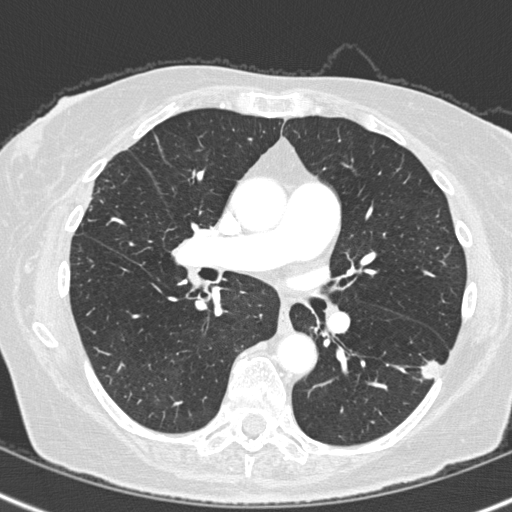
Slice 175/308 of a chest CT, counting up from the lowest; image width 300 mm, slice thickness 1.00 mm. Pulmonary nodule at left=419, top=358, right=444, bottom=379 (box = the union of the readers' outlines on this slice), outlined by all four readers; longest diameter on this slice 13.1–15.0 mm across the four outlines. Ratings across the readers, for the whole nodule: texture from 4/5 to 5/5 (solid) across the four readers; margin from 3/5 to 4/5 across the four readers; sphericity from 3/5 (ovoid) to 5/5 (round) across the four readers; calcification absent from all four readers; internal structure soft tissue, all four readers agreeing; subtlety 4–5/5 (the readers disagree); malignancy likelihood rated between 4 and 5 out of 5 by the four readers. Scale key (1–5): texture non-solid→solid, margin indistinct→circumscribed, sphericity linear→round, subtlety extremely subtle→obvious, malignancy likelihood highly unlikely→highly suspicious of cancer. Box edges are in pixels from the top-left corner of the image.
Scan settings: 120 kVp, B45f reconstruction kernel.